Axial slice 86 of 133 of a chest CT (slice 1 is the lowest), reconstructed with the STANDARD kernel at 120 kVp; 2.50 mm slice thickness and 420 mm image width.
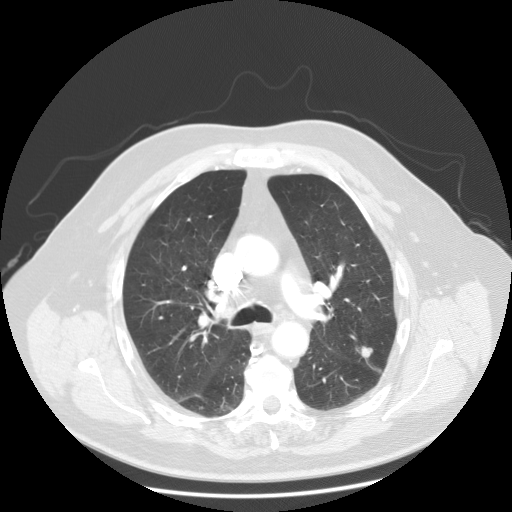
Pulmonary nodule at left=355, top=345, right=374, bottom=358 (box = the union of the readers' outlines on this slice), outlined by all four readers; longest diameter on this slice 9.6–16.3 mm across the four outlines. Ratings across the readers, for the whole nodule: texture from 4/5 to 5/5 (solid) across the four readers; margin from 4/5 to 5/5 (circumscribed) across the four readers; sphericity from 3/5 (ovoid) to 5/5 (round) across the four readers; calcification absent, all four readers agreeing; internal structure soft tissue, all four readers agreeing; subtlety rated between 3 and 5 out of 5 by the four readers; malignancy likelihood from 2/5 to 5/5 across the four readers. Scale key (1–5): texture non-solid→solid, margin indistinct→circumscribed, sphericity linear→round, subtlety extremely subtle→obvious, malignancy likelihood highly unlikely→highly suspicious of cancer. Box edges are in pixels from the top-left corner of the image.